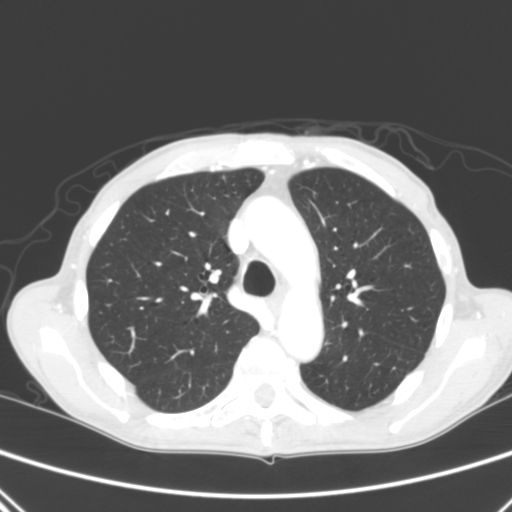
One axial slice (204 of 290, counting up from the lowest) of a chest CT acquired at 120 kVp with the B kernel; the image is 327 mm wide and the slice is 2.00 mm thick.
Pulmonary nodule at left=221, top=175, right=226, bottom=180 (box = the union of the readers' outlines on this slice), outlined by two of the four readers; the two outlines give a longest diameter on this slice between 3.4 and 3.7 mm. Ratings across the readers, for the whole nodule: texture 5/5 (solid) from both readers; margin 5/5 (circumscribed), both readers agreeing; sphericity from 4/5 to 5/5 (round) across the two readers; calcification absent from both readers; internal structure soft tissue, both readers agreeing; subtlety from 4/5 to 5/5 across the two readers; malignancy likelihood 2–3/5 (the readers disagree). Scale key (1–5): texture non-solid→solid, margin indistinct→circumscribed, sphericity linear→round, subtlety extremely subtle→obvious, malignancy likelihood highly unlikely→highly suspicious of cancer. Box edges are in pixels from the top-left corner of the image.